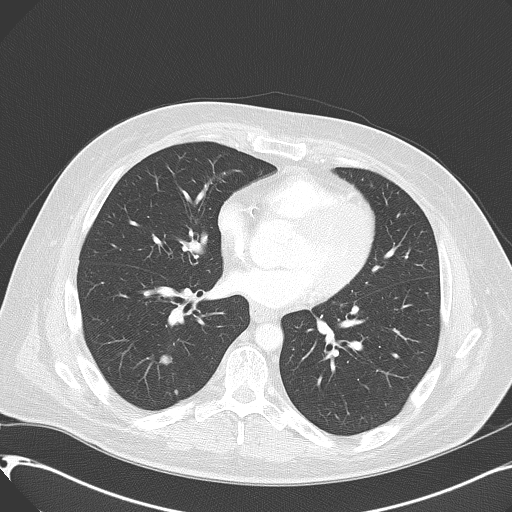
Axial chest CT slice 247 of 416 (counted from the lowest slice); 2.00 mm thick, image width 370 mm. Pulmonary nodule outlined by two of the four readers; box left=160, top=355, right=172, bottom=365 (the union of the readers' outlines on this slice); the two outlines give a longest diameter on this slice between 8.5 and 8.9 mm. The readers' ratings, as ranges where they differ, for the whole nodule: texture 5/5 (solid) from both readers; margin from 4/5 to 5/5 (circumscribed) across the two readers; sphericity 4/5 from both readers; calcification absent from both readers; internal structure soft tissue, both readers agreeing; subtlety rated between 4 and 5 out of 5 by the two readers; malignancy likelihood rated between 4 and 5 out of 5 by the two readers. Scale key (1–5): texture non-solid→solid, margin indistinct→circumscribed, sphericity linear→round, subtlety extremely subtle→obvious, malignancy likelihood highly unlikely→highly suspicious of cancer. Box edges are in pixels from the top-left corner of the image.
Scan settings: 120 kVp, B70f reconstruction kernel.